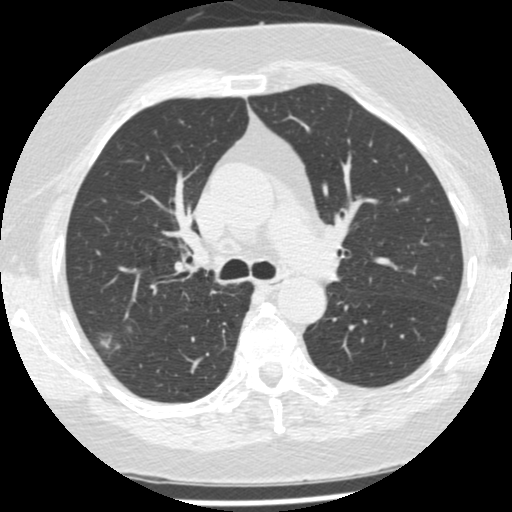
This is axial slice 322 of 487 (slice 1 is the lowest) of a chest CT; the image is 300 mm wide and the slice is 1.25 mm thick. Pulmonary nodule, outlined by two of the four readers. Box on this slice left=89, top=331, right=120, bottom=359, the union of the readers' outlines on this slice; median longest diameter on this slice 12.3 mm (readers' outlines 4.6–19.9 mm). Median ratings and the readers' spread, for the whole nodule: texture 3/5 (part-solid), both readers agreeing; margin 1.5/5 at the median of two readers, spread 1/5 (indistinct) to 2/5; sphericity 4/5, both readers agreeing; calcification absent, both readers agreeing; internal structure soft tissue from both readers; subtlety 4/5 from both readers; malignancy likelihood 3.5/5 at the median of two readers, spread 3–4. Scale key (1–5): texture non-solid→solid, margin indistinct→circumscribed, sphericity linear→round, subtlety extremely subtle→obvious, malignancy likelihood highly unlikely→highly suspicious of cancer. Box edges are in pixels from the top-left corner of the image.
Scan settings: 120 kVp, STANDARD reconstruction kernel.